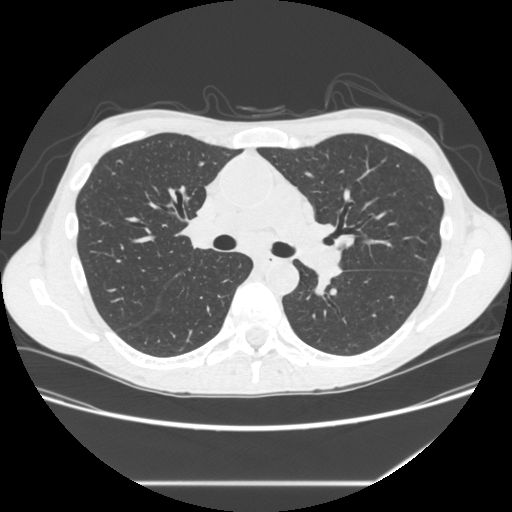
This is axial slice 185 of 301 (slice 1 is the lowest) of a chest CT; the image is 385 mm wide and the slice is 1.25 mm thick. No nodule of 3 mm or larger was outlined by any of the four readers on this slice.
Tube voltage 120 kVp; convolution kernel STANDARD.